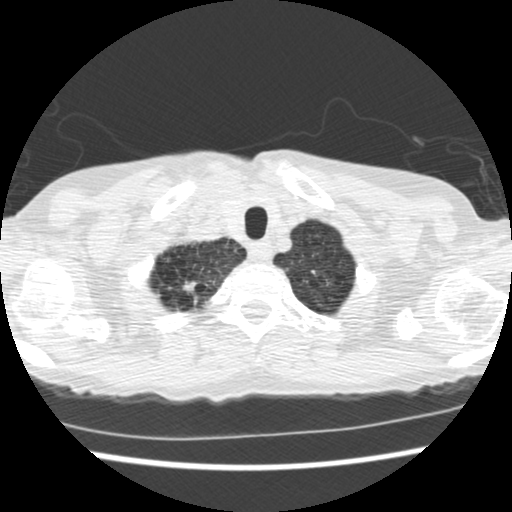
One axial slice (486 of 541, counting up from the lowest) of a chest CT acquired at 120 kVp with the STANDARD kernel; the image is 300 mm wide and the slice is 1.25 mm thick.
Pulmonary nodule, outlined by one of the four readers. Box on this slice left=183, top=282, right=197, bottom=293, that reader's outline on this slice; longest diameter on this slice 8.9 mm. Ratings by that reader, for the whole nodule: texture 5/5 (solid); margin 1/5 (indistinct); sphericity 2/5; calcification absent; internal structure soft tissue; subtlety 4/5; malignancy likelihood 4/5. Scale key (1–5): texture non-solid→solid, margin indistinct→circumscribed, sphericity linear→round, subtlety extremely subtle→obvious, malignancy likelihood highly unlikely→highly suspicious of cancer. Box edges are in pixels from the top-left corner of the image.